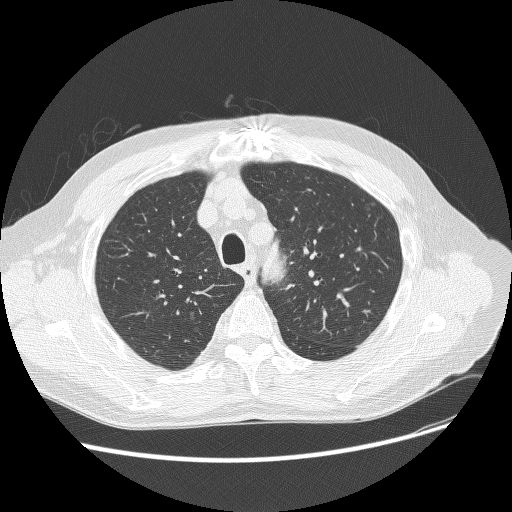
Slice 213/268 of a chest CT, counting up from the lowest; image width 380 mm, slice thickness 1.25 mm. Two pulmonary nodules are outlined on this slice; from the image's left to its right: (1) Pulmonary nodule at left=188, top=310, right=195, bottom=321 (box = the union of the readers' outlines on this slice), outlined by three of the four readers; median longest diameter on this slice 6.4 mm (readers' outlines 6.0–8.7 mm). Ratings, median across the readers with their spread, for the whole nodule: texture 1/5 (non-solid), all three readers agreeing; median margin 1/5 (indistinct) (readers ranged 1/5 (indistinct) to 3/5); median sphericity 3/5 (ovoid) (readers ranged 2/5 to 4/5); calcification absent from all three readers; internal structure soft tissue from all three readers; subtlety 1/5, all three readers agreeing; malignancy likelihood 3/5, all three readers agreeing. (2) Pulmonary nodule outlined by one of the four readers; box left=192, top=326, right=200, bottom=333 (that reader's outline on this slice); longest diameter on this slice 6.8 mm. That reader's ratings, for the whole nodule: texture 1/5 (non-solid); margin 1/5 (indistinct); sphericity 5/5 (round); calcification absent; internal structure soft tissue; subtlety 1/5; malignancy likelihood 3/5. Scale key (1–5): texture non-solid→solid, margin indistinct→circumscribed, sphericity linear→round, subtlety extremely subtle→obvious, malignancy likelihood highly unlikely→highly suspicious of cancer. Box edges are in pixels from the top-left corner of the image.
Acquired at 120 kVp and reconstructed with the BONE kernel.